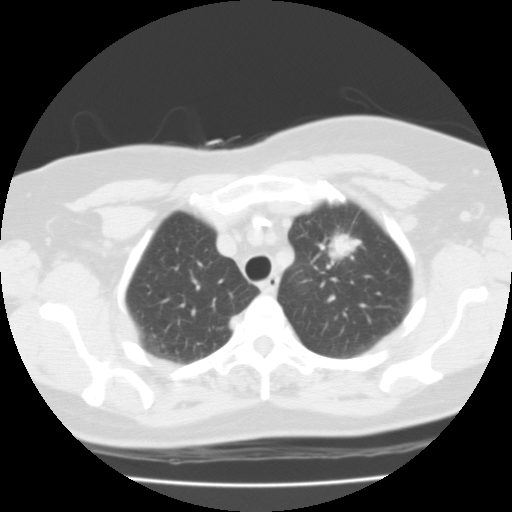
Chest CT, axial plane, 135 kVp, kernel FC01. Slice 67/87 from the bottom of the scan; thickness 3.00 mm; image width 333 mm.
Pulmonary nodule outlined by all four readers; box left=325, top=229, right=363, bottom=270 (the union of the readers' outlines on this slice); median longest diameter on this slice 25.9 mm (readers' outlines 23.1–31.0 mm). Median ratings and the readers' spread, for the whole nodule: median texture 5/5 (solid) (readers ranged 4/5 to 5/5 (solid)); median margin 3/5 (readers ranged 2/5 to 5/5 (circumscribed)); median sphericity 4/5 (readers ranged 3/5 (ovoid) to 4/5); calcification split among the readers: non-central calcification (two), absent (two); internal structure soft tissue from all four readers; subtlety 5/5 from all four readers; median malignancy likelihood 4.5/5 (readers ranged 3–5). Scale key (1–5): texture non-solid→solid, margin indistinct→circumscribed, sphericity linear→round, subtlety extremely subtle→obvious, malignancy likelihood highly unlikely→highly suspicious of cancer. Box edges are in pixels from the top-left corner of the image.